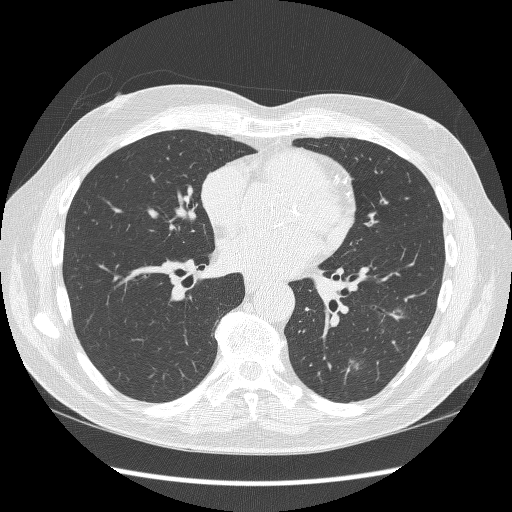
One axial slice (158 of 298, counting up from the lowest) of a chest CT acquired at 120 kVp with the BONE kernel; the image is 368 mm wide and the slice is 1.25 mm thick.
Pulmonary nodule at left=354, top=362, right=362, bottom=371 (box = the union of the readers' outlines on this slice), outlined by three of the four readers, two of them on this slice; median longest diameter on this slice 6.9 mm (readers' outlines 6.2–7.6 mm). Ratings, median across the readers with their spread, for the whole nodule: texture 4/5 at the median of three readers, spread 3/5 (part-solid) to 5/5 (solid); margin 3/5 at the median of three readers, spread 2/5 to 4/5; sphericity 3/5 (ovoid) at the median of three readers, spread 2/5 to 3/5 (ovoid); calcification absent from all three readers; internal structure soft tissue from all three readers; subtlety 4/5 at the median of three readers, spread 3–4; median malignancy likelihood 4/5 (readers ranged 2–4). Scale key (1–5): texture non-solid→solid, margin indistinct→circumscribed, sphericity linear→round, subtlety extremely subtle→obvious, malignancy likelihood highly unlikely→highly suspicious of cancer. Box edges are in pixels from the top-left corner of the image.